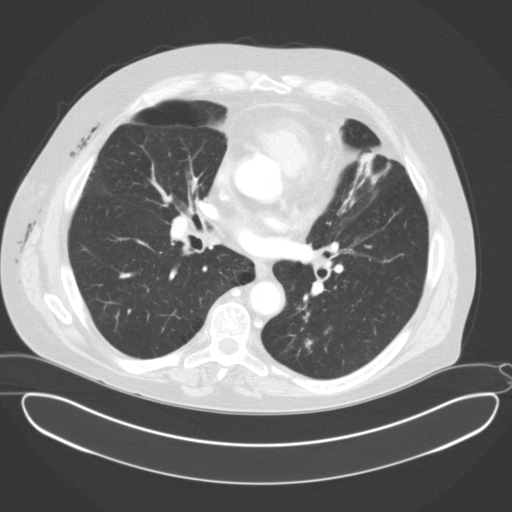
Axial slice 95 of 153 of a chest CT (slice 1 is the lowest), reconstructed with the B31f kernel at 120 kVp; 3.00 mm slice thickness and 428 mm image width.
No nodule of 3 mm or larger was outlined by any of the four readers on this slice.